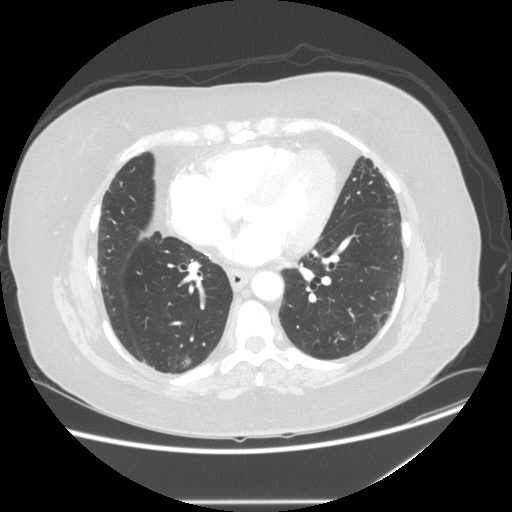
One axial slice (63 of 139, counting up from the lowest) of a chest CT acquired at 120 kVp with the STANDARD kernel; the image is 400 mm wide and the slice is 2.50 mm thick.
Pulmonary nodule at left=182, top=357, right=192, bottom=367 (box = the union of the readers' outlines on this slice), outlined by all four readers; longest diameter on this slice 7.3 mm on average over the four outlines (5.6–8.7 mm). Ratings, by the readers' most common answer with dissent counted, for the whole nodule: texture 5/5 (solid) by three of four readers; the rest gave 4/5 (one); most readers (three of four) put margin at 4/5, others 3/5 (one); sphericity 5/5 (round) by three of four readers; the rest gave 4/5 (one); calcification absent from all four readers; internal structure soft tissue from all four readers; subtlety 4/5 by two of four readers; the rest gave 3/5 (one), 5/5 (one); malignancy likelihood split among the readers: 3/5 (two), 4/5 (two). Scale key (1–5): texture non-solid→solid, margin indistinct→circumscribed, sphericity linear→round, subtlety extremely subtle→obvious, malignancy likelihood highly unlikely→highly suspicious of cancer. Box edges are in pixels from the top-left corner of the image.